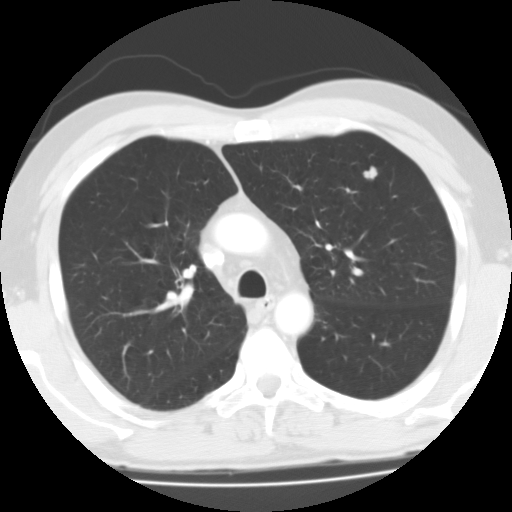
This is axial slice 93 of 127 (slice 1 is the lowest) of a chest CT; the image is 347 mm wide and the slice is 3.00 mm thick. Pulmonary nodule at left=363, top=165, right=378, bottom=181 (box = the union of the readers' outlines on this slice), outlined by all four readers; median longest diameter on this slice 10.6 mm (readers' outlines 10.3–11.1 mm). Ratings, median across the readers with their spread, for the whole nodule: texture 5/5 (solid), all four readers agreeing; margin 4/5 at the median of four readers, spread 4/5 to 5/5 (circumscribed); median sphericity 4/5 (readers ranged 3/5 (ovoid) to 5/5 (round)); calcification absent, all four readers agreeing; internal structure soft tissue from all four readers; subtlety 5/5 from all four readers; malignancy likelihood 4/5 at the median of four readers, spread 3–5. Scale key (1–5): texture non-solid→solid, margin indistinct→circumscribed, sphericity linear→round, subtlety extremely subtle→obvious, malignancy likelihood highly unlikely→highly suspicious of cancer. Box edges are in pixels from the top-left corner of the image.
Scan settings: 135 kVp, FC01 reconstruction kernel.